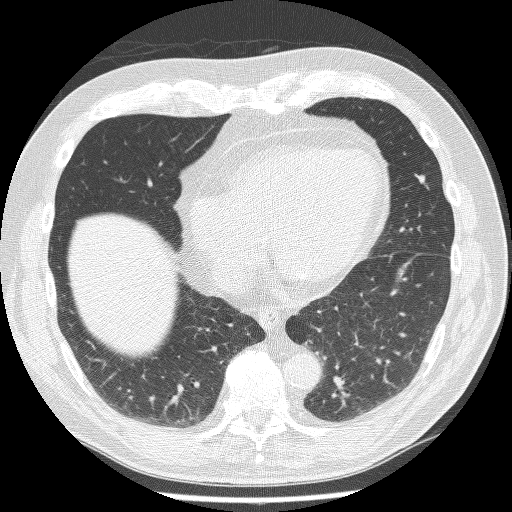
Chest CT, axial plane, 120 kVp, kernel BONE. Slice 89/244 from the bottom of the scan; thickness 1.25 mm; image width 345 mm.
Pulmonary nodule, outlined by all four readers. Box on this slice left=416, top=175, right=425, bottom=183, the union of the readers' outlines on this slice; longest diameter on this slice 6.4 mm on average over the four outlines (5.8–7.6 mm). Ratings, by the readers' most common answer with dissent counted, for the whole nodule: most readers (three of four) put texture at 5/5 (solid), others 4/5 (one); margin 5/5 (circumscribed) by two of four readers; the rest gave 2/5 (one), 4/5 (one); sphericity 3/5 (ovoid) by two of four readers; the rest gave 2/5 (one), 4/5 (one); calcification absent from all four readers; internal structure soft tissue, all four readers agreeing; subtlety 4/5 by two of four readers; the rest gave 3/5 (one), 5/5 (one); most readers (three of four) put malignancy likelihood at 3/5, others 2/5 (one). Scale key (1–5): texture non-solid→solid, margin indistinct→circumscribed, sphericity linear→round, subtlety extremely subtle→obvious, malignancy likelihood highly unlikely→highly suspicious of cancer. Box edges are in pixels from the top-left corner of the image.